One axial slice (97 of 172, counting up from the lowest) of a chest CT acquired at 120 kVp with the B30f kernel; the image is 350 mm wide and the slice is 2.00 mm thick.
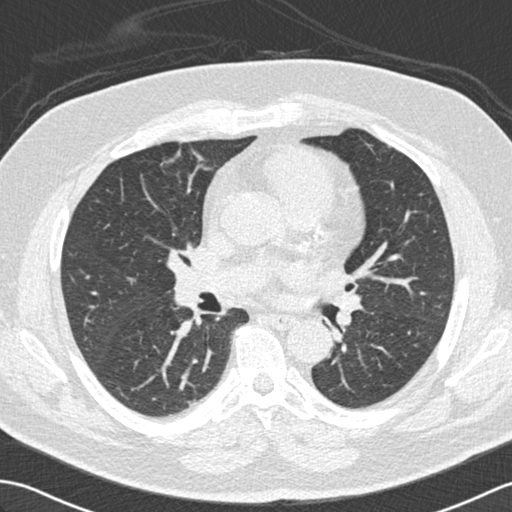
No nodule of 3 mm or larger was outlined by any of the four readers on this slice.